Axial chest CT slice 95 of 127 (counted from the lowest slice); tube voltage 120 kVp, convolution kernel STANDARD; slices 2.50 mm thick, image width 360 mm.
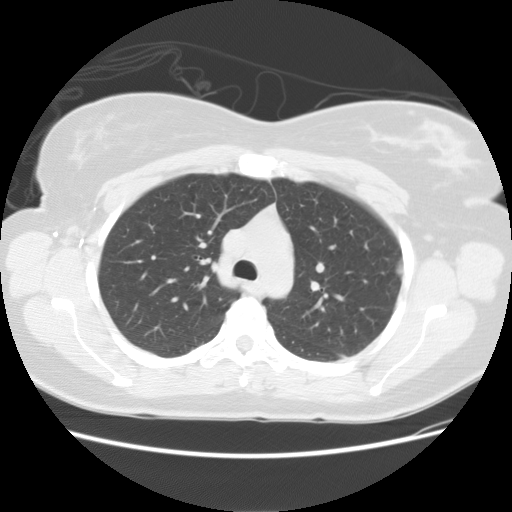
Pulmonary nodule, outlined by all four readers, two of them on this slice. Box on this slice left=394, top=255, right=403, bottom=281, the union of the readers' outlines on this slice; longest diameter on this slice 14.1–18.3 mm across the two outlines. Ratings across the readers, for the whole nodule: texture 5/5 (solid), all four readers agreeing; margin from 4/5 to 5/5 (circumscribed) across the four readers; sphericity from 3/5 (ovoid) to 5/5 (round) across the four readers; calcification absent from all four readers; internal structure soft tissue, all four readers agreeing; subtlety 5/5, all four readers agreeing; malignancy likelihood from 3/5 to 5/5 across the four readers. Scale key (1–5): texture non-solid→solid, margin indistinct→circumscribed, sphericity linear→round, subtlety extremely subtle→obvious, malignancy likelihood highly unlikely→highly suspicious of cancer. Box edges are in pixels from the top-left corner of the image.